Axial chest CT slice 203 of 506 (counted from the lowest slice); tube voltage 120 kVp, convolution kernel B30f; slices 0.75 mm thick, image width 358 mm.
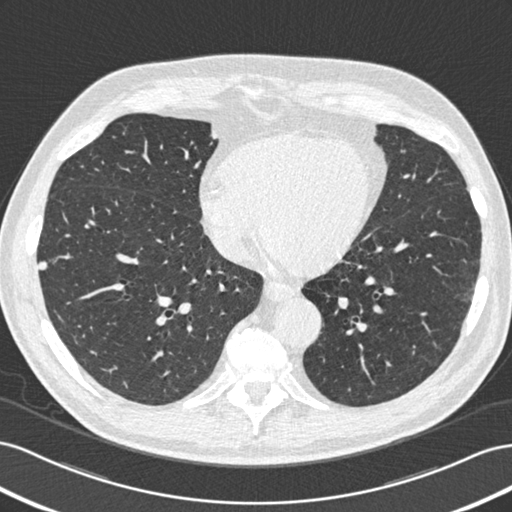
Pulmonary nodule at left=38, top=261, right=47, bottom=270 (box = the union of the readers' outlines on this slice), outlined by all four readers; longest diameter on this slice 7.4 mm on average over the four outlines (7.0–7.9 mm). The readers' prevailing ratings and who disagreed, for the whole nodule: texture 5/5 (solid), all four readers agreeing; margin 4/5 by two of four readers; the rest gave 3/5 (one), 5/5 (circumscribed) (one); most readers (three of four) put sphericity at 5/5 (round), others 3/5 (ovoid) (one); calcification absent, all four readers agreeing; internal structure soft tissue from all four readers; subtlety 4/5 by two of four readers; the rest gave 3/5 (one), 5/5 (one); malignancy likelihood split among the readers: 1/5 (one), 2/5 (one), 3/5 (one), 4/5 (one). Scale key (1–5): texture non-solid→solid, margin indistinct→circumscribed, sphericity linear→round, subtlety extremely subtle→obvious, malignancy likelihood highly unlikely→highly suspicious of cancer. Box edges are in pixels from the top-left corner of the image.